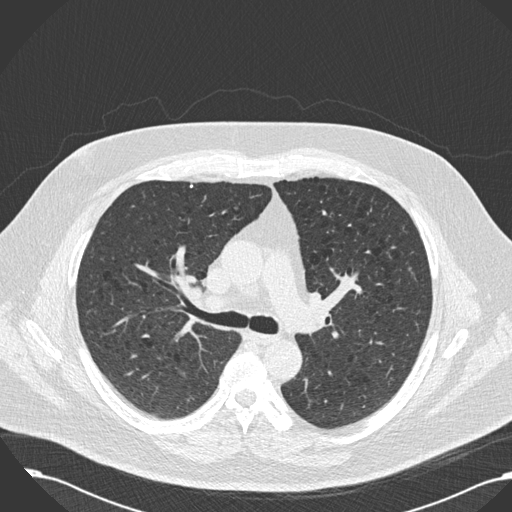
Axial chest CT slice 109 of 181 (counted from the lowest slice); tube voltage 120 kVp, convolution kernel B30f; slices 2.00 mm thick, image width 390 mm.
No nodule 3 mm or larger was outlined here by any reader.